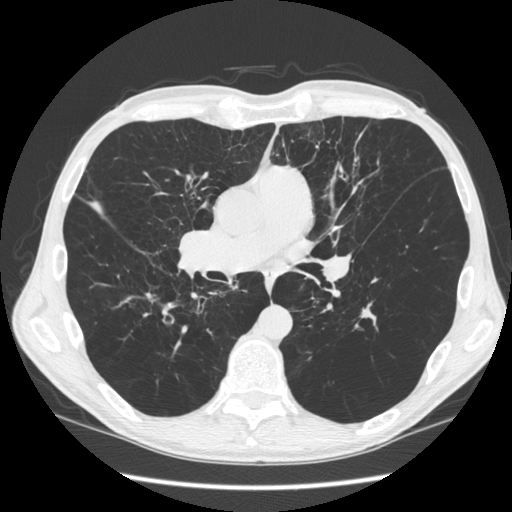
Chest CT, axial plane, 120 kVp, kernel STANDARD. Slice 319/583 from the bottom of the scan; thickness 1.25 mm; image width 360 mm.
Pulmonary nodule outlined by two of the four readers; box left=360, top=302, right=377, bottom=329 (the union of the readers' outlines on this slice); longest diameter on this slice 16.1 mm on average over the two outlines (12.7–19.4 mm). The readers' prevailing ratings and who disagreed, for the whole nodule: texture 5/5 (solid), both readers agreeing; margin split among the readers: 1/5 (indistinct) (one), 4/5 (one); sphericity split among the readers: 1/5 (linear) (one), 2/5 (one); calcification absent from both readers; internal structure soft tissue from both readers; subtlety 5/5 from both readers; malignancy likelihood split among the readers: 2/5 (one), 3/5 (one). Scale key (1–5): texture non-solid→solid, margin indistinct→circumscribed, sphericity linear→round, subtlety extremely subtle→obvious, malignancy likelihood highly unlikely→highly suspicious of cancer. Box edges are in pixels from the top-left corner of the image.